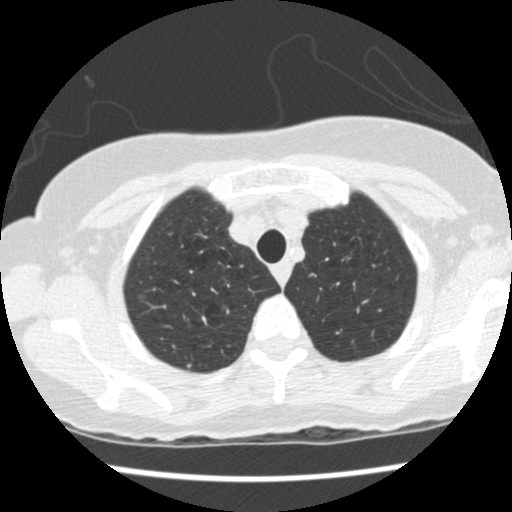
Axial chest CT slice 387 of 458 (counted from the lowest slice); 1.25 mm thick, image width 300 mm. Pulmonary nodule outlined by all four readers, one of them on this slice; box left=137, top=295, right=145, bottom=300 (the one reader's outline on this slice); longest diameter on this slice 5.2 mm. The readers' prevailing ratings and who disagreed, for the whole nodule: texture split among the readers: 4/5 (two), 5/5 (solid) (two); margin split among the readers: 3/5 (two), 4/5 (two); sphericity 4/5 by three of four readers; the rest gave 5/5 (round) (one); calcification absent from all four readers; internal structure soft tissue from all four readers; subtlety 3/5 by two of four readers; the rest gave 4/5 (one), 5/5 (one); malignancy likelihood 2/5 by two of four readers; the rest gave 3/5 (one), 4/5 (one). Scale key (1–5): texture non-solid→solid, margin indistinct→circumscribed, sphericity linear→round, subtlety extremely subtle→obvious, malignancy likelihood highly unlikely→highly suspicious of cancer. Box edges are in pixels from the top-left corner of the image.
Tube voltage 120 kVp; convolution kernel STANDARD.